Axial chest CT slice 180 of 368 (counted from the lowest slice); tube voltage 120 kVp, convolution kernel B70f; slices 2.00 mm thick, image width 319 mm.
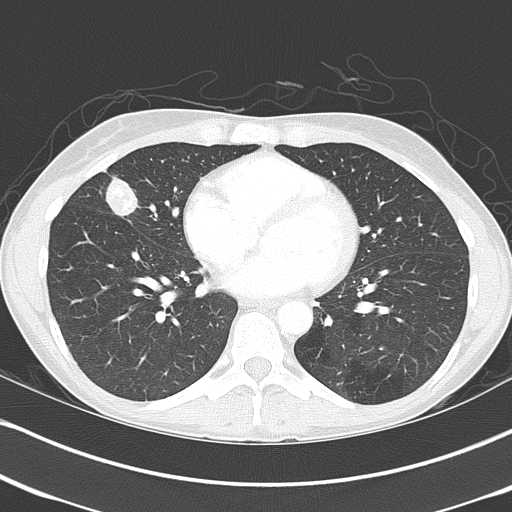
Pulmonary nodule at left=105, top=175, right=138, bottom=217 (box = the union of the readers' outlines on this slice), outlined by all four readers; median longest diameter on this slice 25.5 mm (readers' outlines 23.7–28.4 mm). Median ratings and the readers' spread, for the whole nodule: texture 5/5 (solid), all four readers agreeing; median margin 4/5 (readers ranged 2/5 to 5/5 (circumscribed)); median sphericity 3/5 (ovoid) (readers ranged 2/5 to 3/5 (ovoid)); calcification split among the readers: laminated calcification (one), absent (one), popcorn calcification (one), non-central calcification (one); internal structure soft tissue from all four readers; subtlety 5/5, all four readers agreeing; median malignancy likelihood 3/5 (readers ranged 1–5). Scale key (1–5): texture non-solid→solid, margin indistinct→circumscribed, sphericity linear→round, subtlety extremely subtle→obvious, malignancy likelihood highly unlikely→highly suspicious of cancer. Box edges are in pixels from the top-left corner of the image.